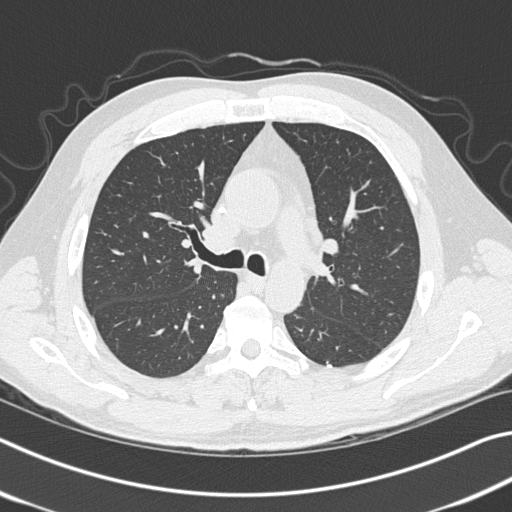
Axial chest CT slice 215 of 327 (counted from the lowest slice); tube voltage 120 kVp, convolution kernel B45f; slices 1.00 mm thick, image width 340 mm.
Pulmonary nodule, outlined by one of the four readers. Box on this slice left=326, top=364, right=332, bottom=367, that reader's outline on this slice; longest diameter on this slice 4.5 mm. Ratings by that reader, for the whole nodule: texture 5/5 (solid); margin 5/5 (circumscribed); sphericity 4/5; calcification absent; internal structure soft tissue; subtlety 3/5; malignancy likelihood 2/5. Scale key (1–5): texture non-solid→solid, margin indistinct→circumscribed, sphericity linear→round, subtlety extremely subtle→obvious, malignancy likelihood highly unlikely→highly suspicious of cancer. Box edges are in pixels from the top-left corner of the image.